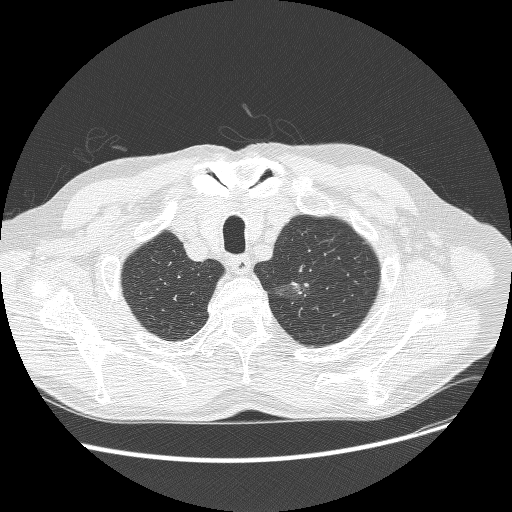
Chest CT, axial plane, 120 kVp, kernel BONE. Slice 237/268 from the bottom of the scan; thickness 1.25 mm; image width 380 mm.
Pulmonary nodule, outlined by three of the four readers, two of them on this slice. Box on this slice left=270, top=283, right=310, bottom=302, the union of the readers' outlines on this slice; median longest diameter on this slice 28.7 mm (readers' outlines 28.4–29.1 mm). Median ratings and the readers' spread, for the whole nodule: texture 3/5 (part-solid) from all three readers; margin 1/5 (indistinct), all three readers agreeing; median sphericity 3/5 (ovoid) (readers ranged 3/5 (ovoid) to 4/5); calcification absent from all three readers; internal structure soft tissue, all three readers agreeing; subtlety 5/5 at the median of three readers, spread 4–5; median malignancy likelihood 4/5 (readers ranged 4–5). Scale key (1–5): texture non-solid→solid, margin indistinct→circumscribed, sphericity linear→round, subtlety extremely subtle→obvious, malignancy likelihood highly unlikely→highly suspicious of cancer. Box edges are in pixels from the top-left corner of the image.